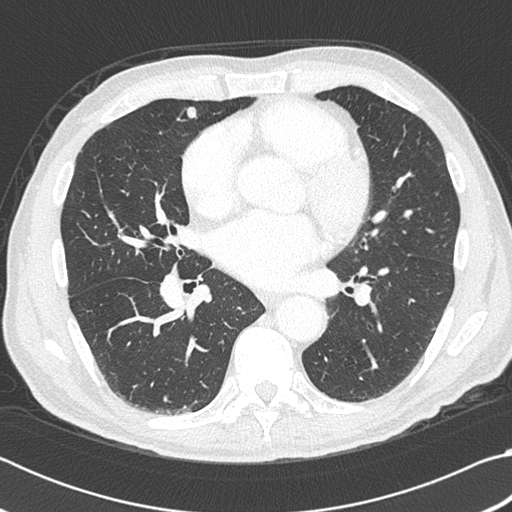
Axial chest CT slice 201 of 383 (counted from the lowest slice); tube voltage 120 kVp, convolution kernel B45f; slices 1.00 mm thick, image width 340 mm.
Pulmonary nodule, outlined by all four readers. Box on this slice left=187, top=106, right=197, bottom=119, the union of the readers' outlines on this slice; median longest diameter on this slice 8.9 mm (readers' outlines 7.2–9.6 mm). Median ratings and the readers' spread, for the whole nodule: texture 5/5 (solid) from all four readers; margin 5/5 (circumscribed), all four readers agreeing; median sphericity 4.5/5 (readers ranged 3/5 (ovoid) to 5/5 (round)); calcification: absent (three), solid calcification (one); internal structure soft tissue, all four readers agreeing; subtlety 4.5/5 at the median of four readers, spread 4–5; median malignancy likelihood 2.5/5 (readers ranged 1–4). Scale key (1–5): texture non-solid→solid, margin indistinct→circumscribed, sphericity linear→round, subtlety extremely subtle→obvious, malignancy likelihood highly unlikely→highly suspicious of cancer. Box edges are in pixels from the top-left corner of the image.